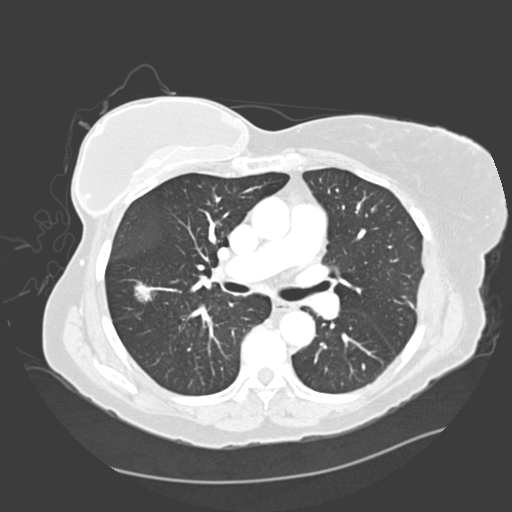
Slice 188/328 of a chest CT, counting up from the lowest; image width 380 mm, slice thickness 2.00 mm. Pulmonary nodule at left=133, top=281, right=155, bottom=303 (box = the union of the readers' outlines on this slice), outlined by all four readers; median longest diameter on this slice 17.2 mm (readers' outlines 15.7–19.0 mm). Median ratings and the readers' spread, for the whole nodule: median texture 3.5/5 (readers ranged 3/5 (part-solid) to 5/5 (solid)); median margin 2.5/5 (readers ranged 2/5 to 4/5); sphericity 3/5 (ovoid) at the median of four readers, spread 2/5 to 3/5 (ovoid); calcification absent, all four readers agreeing; internal structure soft tissue from all four readers; median subtlety 5/5 (readers ranged 4–5); median malignancy likelihood 4/5 (readers ranged 3–5). Scale key (1–5): texture non-solid→solid, margin indistinct→circumscribed, sphericity linear→round, subtlety extremely subtle→obvious, malignancy likelihood highly unlikely→highly suspicious of cancer. Box edges are in pixels from the top-left corner of the image.
Scan settings: 120 kVp, D reconstruction kernel.